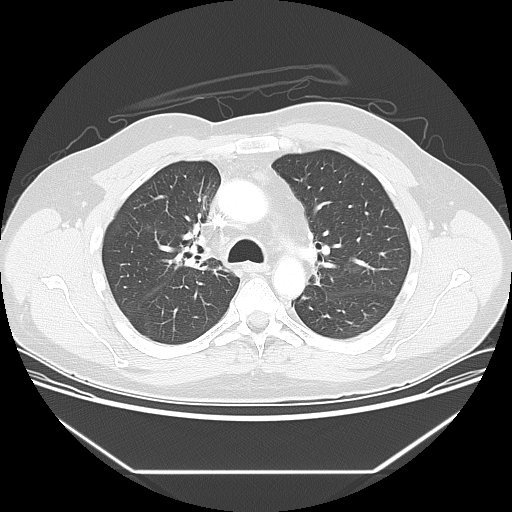
Axial slice 96 of 133 of a chest CT (slice 1 is the lowest), reconstructed with the LUNG kernel at 120 kVp; 2.50 mm slice thickness and 400 mm image width.
None of the four readers outlined a nodule of 3 mm or more on this slice.